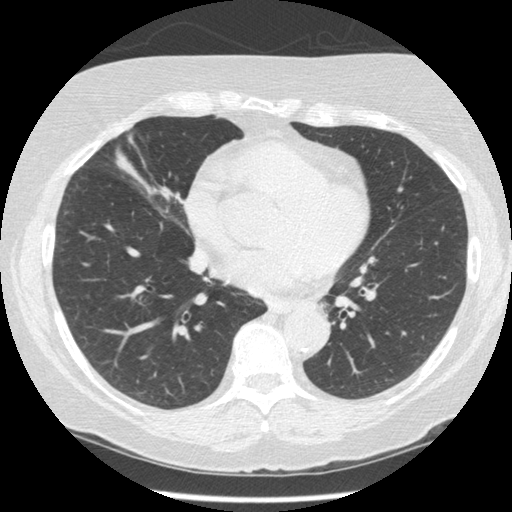
Axial chest CT slice 207 of 484 (counted from the lowest slice); 1.25 mm thick, image width 340 mm. Pulmonary nodule at left=86, top=294, right=90, bottom=299 (box = that reader's outline on this slice), outlined by one of the four readers; longest diameter on this slice 3.9 mm. That reader's ratings, for the whole nodule: texture 5/5 (solid); margin 4/5; sphericity 5/5 (round); calcification absent; internal structure soft tissue; subtlety 5/5; malignancy likelihood 3/5. Scale key (1–5): texture non-solid→solid, margin indistinct→circumscribed, sphericity linear→round, subtlety extremely subtle→obvious, malignancy likelihood highly unlikely→highly suspicious of cancer. Box edges are in pixels from the top-left corner of the image.
Scan settings: 120 kVp, STANDARD reconstruction kernel.